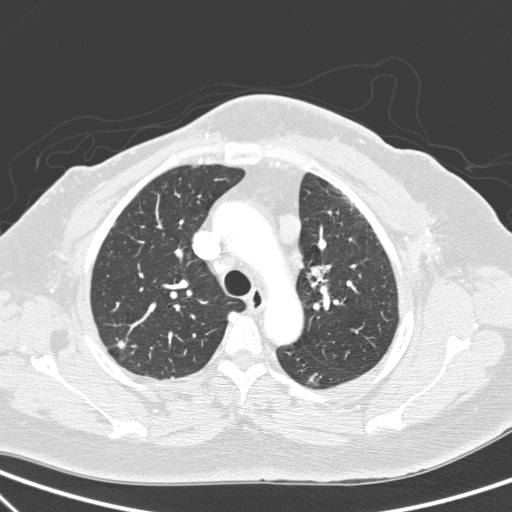
One axial slice (211 of 272, counting up from the lowest) of a chest CT acquired at 140 kVp with the D kernel; the image is 346 mm wide and the slice is 1.00 mm thick.
Pulmonary nodule at left=117, top=341, right=125, bottom=348 (box = the union of the readers' outlines on this slice), outlined by all four readers; longest diameter on this slice 4.9–5.8 mm across the four outlines. The readers' ratings, as ranges where they differ, for the whole nodule: texture from 4/5 to 5/5 (solid) across the four readers; margin from 3/5 to 4/5 across the four readers; sphericity from 3/5 (ovoid) to 4/5 across the four readers; calcification absent, all four readers agreeing; internal structure soft tissue, all four readers agreeing; subtlety from 2/5 to 5/5 across the four readers; malignancy likelihood from 2/5 to 5/5 across the four readers. Scale key (1–5): texture non-solid→solid, margin indistinct→circumscribed, sphericity linear→round, subtlety extremely subtle→obvious, malignancy likelihood highly unlikely→highly suspicious of cancer. Box edges are in pixels from the top-left corner of the image.